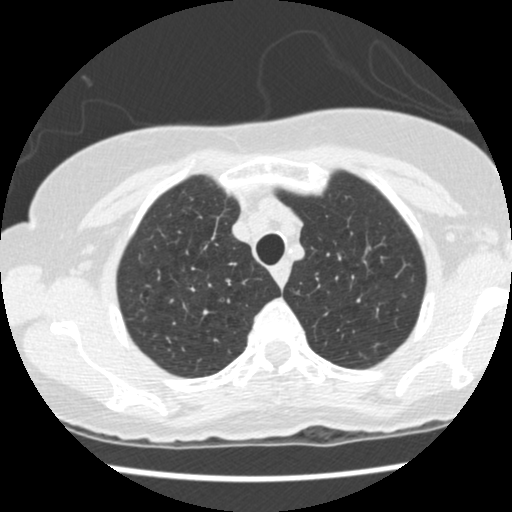
Slice 377/458 of a chest CT, counting up from the lowest; image width 300 mm, slice thickness 1.25 mm. Pulmonary nodule at left=140, top=293, right=148, bottom=305 (box = the one reader's outline on this slice), outlined by all four readers, one of them on this slice; longest diameter on this slice 7.4 mm. The readers' ratings, as ranges where they differ, for the whole nodule: texture from 4/5 to 5/5 (solid) across the four readers; margin from 3/5 to 4/5 across the four readers; sphericity from 4/5 to 5/5 (round) across the four readers; calcification absent, all four readers agreeing; internal structure soft tissue, all four readers agreeing; subtlety from 3/5 to 5/5 across the four readers; malignancy likelihood rated between 2 and 4 out of 5 by the four readers. Scale key (1–5): texture non-solid→solid, margin indistinct→circumscribed, sphericity linear→round, subtlety extremely subtle→obvious, malignancy likelihood highly unlikely→highly suspicious of cancer. Box edges are in pixels from the top-left corner of the image.
Tube voltage 120 kVp; convolution kernel STANDARD.